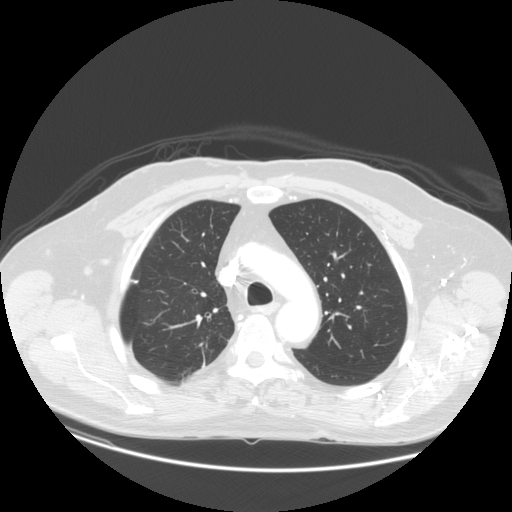
Axial chest CT slice 96 of 140 (counted from the lowest slice); tube voltage 120 kVp, convolution kernel STANDARD; slices 2.50 mm thick, image width 420 mm.
No nodule 3 mm or larger was outlined here by any reader.